Axial slice 89 of 214 of a chest CT (slice 1 is the lowest), reconstructed with the LUNG kernel at 120 kVp; 1.25 mm slice thickness and 420 mm image width.
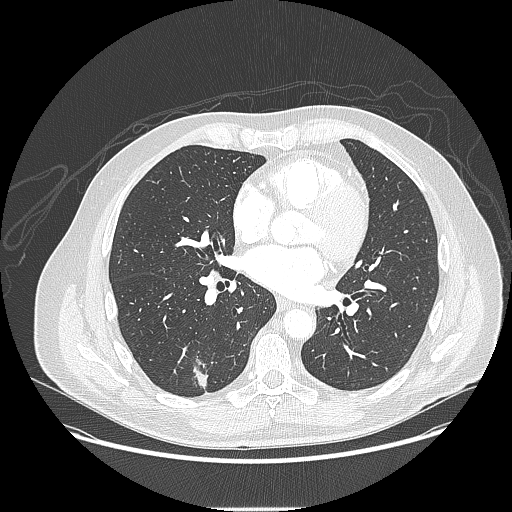
Pulmonary nodule outlined by all four readers, three of them on this slice; box left=193, top=367, right=208, bottom=387 (the union of the readers' outlines on this slice); longest diameter on this slice 16.2 mm on average over the three outlines (14.3–18.9 mm). Ratings, by the readers' most common answer with dissent counted, for the whole nodule: texture 5/5 (solid) by three of four readers; the rest gave 4/5 (one); margin 4/5 by three of four readers; the rest gave 1/5 (indistinct) (one); sphericity split among the readers: 2/5 (two), 3/5 (ovoid) (two); calcification absent from all four readers; internal structure soft tissue from all four readers; subtlety split among the readers: 4/5 (two), 5/5 (two); malignancy likelihood 4/5 by three of four readers; the rest gave 3/5 (one). Scale key (1–5): texture non-solid→solid, margin indistinct→circumscribed, sphericity linear→round, subtlety extremely subtle→obvious, malignancy likelihood highly unlikely→highly suspicious of cancer. Box edges are in pixels from the top-left corner of the image.